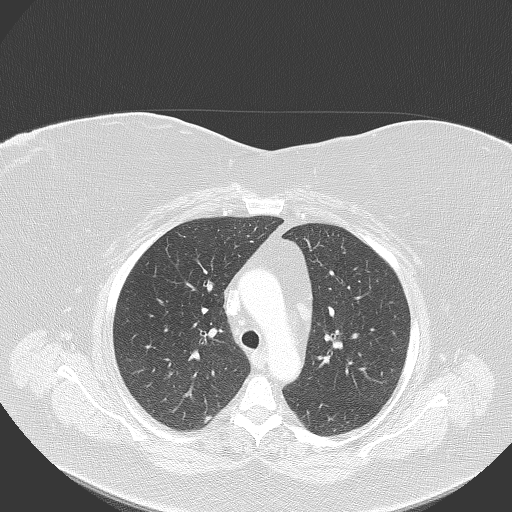
This is axial slice 239 of 320 (slice 1 is the lowest) of a chest CT; the image is 393 mm wide and the slice is 2.00 mm thick. Pulmonary nodule outlined by two of the four readers; box left=204, top=415, right=213, bottom=424 (the union of the readers' outlines on this slice); longest diameter on this slice 8.5 mm on average over the two outlines (8.3–8.8 mm). Ratings, by the readers' most common answer with dissent counted, for the whole nodule: texture split among the readers: 1/5 (non-solid) (one), 4/5 (one); margin split among the readers: 2/5 (one), 3/5 (one); sphericity split among the readers: 3/5 (ovoid) (one), 5/5 (round) (one); calcification absent, both readers agreeing; internal structure soft tissue, both readers agreeing; subtlety split among the readers: 1/5 (one), 3/5 (one); malignancy likelihood split among the readers: 2/5 (one), 3/5 (one). Scale key (1–5): texture non-solid→solid, margin indistinct→circumscribed, sphericity linear→round, subtlety extremely subtle→obvious, malignancy likelihood highly unlikely→highly suspicious of cancer. Box edges are in pixels from the top-left corner of the image.
Tube voltage 120 kVp; convolution kernel B70f.